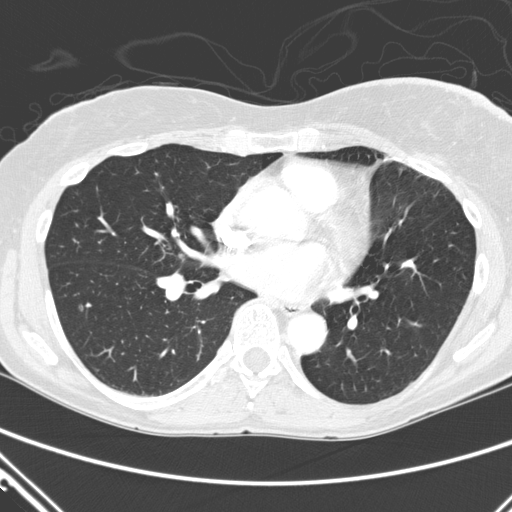
Chest CT, axial plane, 120 kVp, kernel D. Slice 256/411 from the bottom of the scan; thickness 2.00 mm; image width 335 mm.
Pulmonary nodule, outlined by two of the four readers. Box on this slice left=79, top=304, right=83, bottom=311, the union of the readers' outlines on this slice; longest diameter on this slice 2.9–4.8 mm across the two outlines. Ratings across the readers, for the whole nodule: texture from 4/5 to 5/5 (solid) across the two readers; margin from 4/5 to 5/5 (circumscribed) across the two readers; sphericity 4/5 from both readers; calcification absent, both readers agreeing; internal structure soft tissue from both readers; subtlety rated between 1 and 3 out of 5 by the two readers; malignancy likelihood rated between 1 and 4 out of 5 by the two readers. Scale key (1–5): texture non-solid→solid, margin indistinct→circumscribed, sphericity linear→round, subtlety extremely subtle→obvious, malignancy likelihood highly unlikely→highly suspicious of cancer. Box edges are in pixels from the top-left corner of the image.